Chest CT, axial plane, 140 kVp, kernel B31f. Slice 81/111 from the bottom of the scan; thickness 3.00 mm; image width 324 mm.
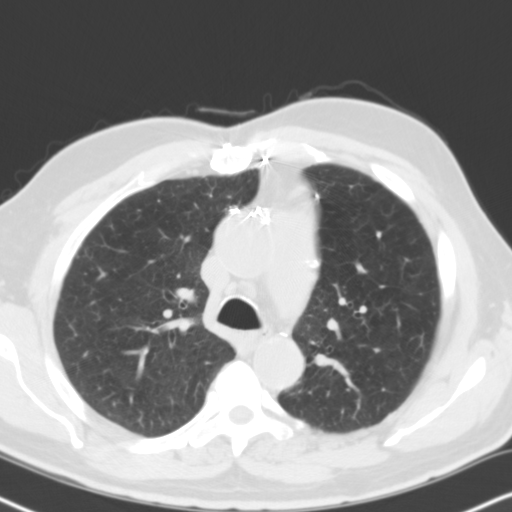
Pulmonary nodule at left=374, top=348, right=381, bottom=352 (box = that reader's outline on this slice), outlined by one of the four readers; longest diameter on this slice 4.5 mm. That reader's ratings, for the whole nodule: texture 5/5 (solid); margin 5/5 (circumscribed); sphericity 5/5 (round); calcification absent; internal structure soft tissue; subtlety 1/5; malignancy likelihood 2/5. Scale key (1–5): texture non-solid→solid, margin indistinct→circumscribed, sphericity linear→round, subtlety extremely subtle→obvious, malignancy likelihood highly unlikely→highly suspicious of cancer. Box edges are in pixels from the top-left corner of the image.